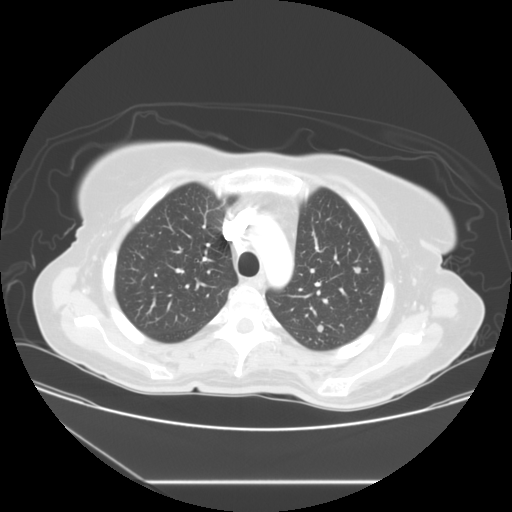
Axial chest CT slice 91 of 117 (counted from the lowest slice); 2.50 mm thick, image width 400 mm. Two pulmonary nodules on this slice, listed from the image's left to its right. (1) Pulmonary nodule outlined by all four readers; box left=317, top=324, right=324, bottom=333 (the union of the readers' outlines on this slice); median longest diameter on this slice 6.6 mm (readers' outlines 4.6–7.4 mm). Median ratings and the readers' spread, for the whole nodule: texture 5/5 (solid) from all four readers; median margin 5/5 (circumscribed) (readers ranged 4/5 to 5/5 (circumscribed)); sphericity 5/5 (round), all four readers agreeing; calcification absent, all four readers agreeing; internal structure soft tissue, all four readers agreeing; median subtlety 3.5/5 (readers ranged 3–5); malignancy likelihood 2.5/5 at the median of four readers, spread 2–3. (2) Pulmonary nodule, outlined by three of the four readers. Box on this slice left=353, top=267, right=361, bottom=274, the union of the readers' outlines on this slice; longest diameter on this slice 5.6–7.0 mm across the three outlines. Ratings across the readers, for the whole nodule: texture 5/5 (solid) from all three readers; margin from 4/5 to 5/5 (circumscribed) across the three readers; sphericity from 4/5 to 5/5 (round) across the three readers; calcification absent, all three readers agreeing; internal structure soft tissue, all three readers agreeing; subtlety from 3/5 to 5/5 across the three readers; malignancy likelihood from 2/5 to 4/5 across the three readers. Scale key (1–5): texture non-solid→solid, margin indistinct→circumscribed, sphericity linear→round, subtlety extremely subtle→obvious, malignancy likelihood highly unlikely→highly suspicious of cancer. Box edges are in pixels from the top-left corner of the image.
Tube voltage 120 kVp; convolution kernel STANDARD.